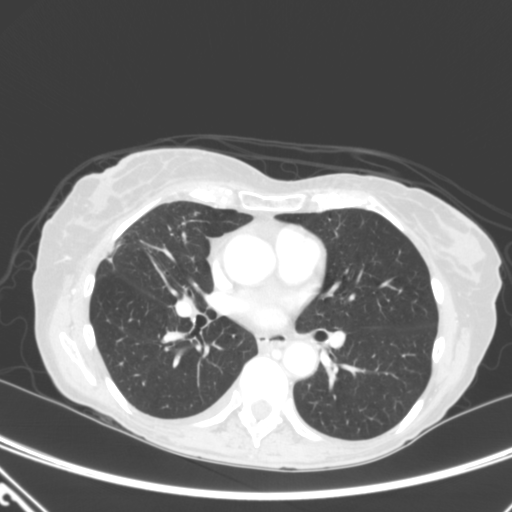
One axial slice (175 of 320, counting up from the lowest) of a chest CT acquired at 120 kVp with the B kernel; the image is 339 mm wide and the slice is 2.00 mm thick.
Pulmonary nodule at left=105, top=243, right=120, bottom=263 (box = the union of the readers' outlines on this slice), outlined by all four readers, three of them on this slice; longest diameter on this slice 10.7 mm on average over the three outlines (7.4–14.5 mm). The readers' prevailing ratings and who disagreed, for the whole nodule: texture 5/5 (solid) from all four readers; margin 4/5 by two of four readers; the rest gave 3/5 (one), 5/5 (circumscribed) (one); sphericity 3/5 (ovoid) by two of four readers; the rest gave 4/5 (one), 5/5 (round) (one); calcification absent, all four readers agreeing; internal structure soft tissue, all four readers agreeing; subtlety 5/5, all four readers agreeing; malignancy likelihood 5/5 by two of four readers; the rest gave 2/5 (one), 4/5 (one). Scale key (1–5): texture non-solid→solid, margin indistinct→circumscribed, sphericity linear→round, subtlety extremely subtle→obvious, malignancy likelihood highly unlikely→highly suspicious of cancer. Box edges are in pixels from the top-left corner of the image.